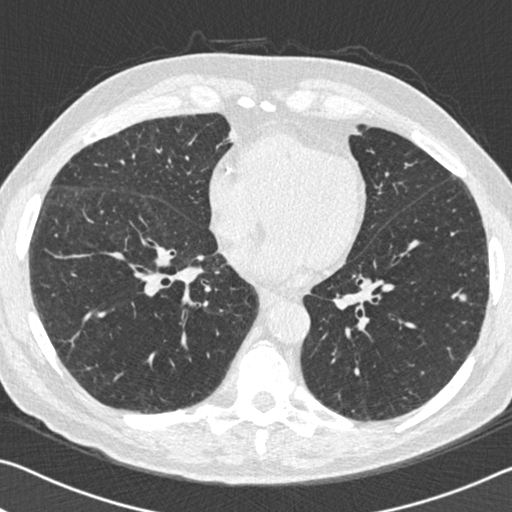
Axial chest CT slice 243 of 525 (counted from the lowest slice); tube voltage 120 kVp, convolution kernel B30f; slices 0.75 mm thick, image width 338 mm.
Pulmonary nodule at left=458, top=293, right=467, bottom=302 (box = the union of the readers' outlines on this slice), outlined by all four readers; longest diameter on this slice 5.7 mm on average over the four outlines (3.8–6.5 mm). The readers' prevailing ratings and who disagreed, for the whole nodule: texture 5/5 (solid), all four readers agreeing; margin 5/5 (circumscribed), all four readers agreeing; sphericity 4/5 by two of four readers; the rest gave 3/5 (ovoid) (one), 5/5 (round) (one); calcification absent from all four readers; internal structure soft tissue, all four readers agreeing; subtlety 5/5 from all four readers; malignancy likelihood 5/5 by two of four readers; the rest gave 3/5 (one), 4/5 (one). Scale key (1–5): texture non-solid→solid, margin indistinct→circumscribed, sphericity linear→round, subtlety extremely subtle→obvious, malignancy likelihood highly unlikely→highly suspicious of cancer. Box edges are in pixels from the top-left corner of the image.